Axial chest CT slice 569 of 733 (counted from the lowest slice); tube voltage 120 kVp, convolution kernel B50f; slices 0.60 mm thick, image width 326 mm.
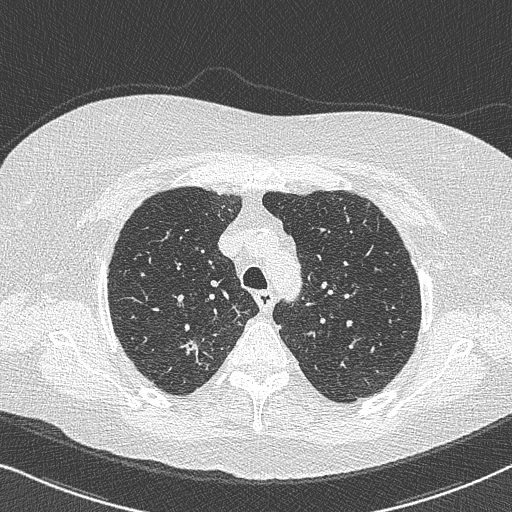
Pulmonary nodule at left=179, top=338, right=200, bottom=357 (box = the union of the readers' outlines on this slice), outlined by all four readers, three of them on this slice; median longest diameter on this slice 12.3 mm (readers' outlines 8.1–14.5 mm). Ratings, median across the readers with their spread, for the whole nodule: texture 5/5 (solid) at the median of four readers, spread 4/5 to 5/5 (solid); margin 3/5 at the median of four readers, spread 1/5 (indistinct) to 4/5; median sphericity 3/5 (ovoid) (readers ranged 2/5 to 5/5 (round)); calcification absent, all four readers agreeing; internal structure soft tissue from all four readers; median subtlety 5/5 (readers ranged 4–5); malignancy likelihood 4/5 at the median of four readers, spread 4–5. Scale key (1–5): texture non-solid→solid, margin indistinct→circumscribed, sphericity linear→round, subtlety extremely subtle→obvious, malignancy likelihood highly unlikely→highly suspicious of cancer. Box edges are in pixels from the top-left corner of the image.